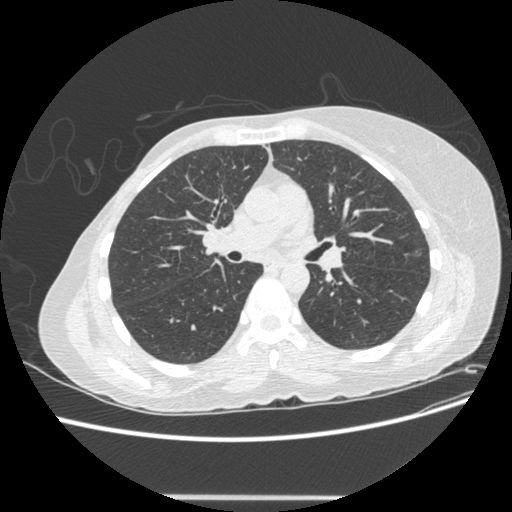
Axial chest CT slice 263 of 500 (counted from the lowest slice); 1.25 mm thick, image width 360 mm. Pulmonary nodule at left=413, top=249, right=422, bottom=258 (box = the union of the readers' outlines on this slice), outlined by all four readers, two of them on this slice; longest diameter on this slice 1.0–8.9 mm across the two outlines. Ratings across the readers, for the whole nodule: texture from 1/5 (non-solid) to 5/5 (solid) across the four readers; margin from 1/5 (indistinct) to 5/5 (circumscribed) across the four readers; sphericity from 3/5 (ovoid) to 5/5 (round) across the four readers; calcification absent, all four readers agreeing; internal structure soft tissue, all four readers agreeing; subtlety from 3/5 to 5/5 across the four readers; malignancy likelihood from 3/5 to 5/5 across the four readers. Scale key (1–5): texture non-solid→solid, margin indistinct→circumscribed, sphericity linear→round, subtlety extremely subtle→obvious, malignancy likelihood highly unlikely→highly suspicious of cancer. Box edges are in pixels from the top-left corner of the image.
Acquired at 120 kVp and reconstructed with the STANDARD kernel.